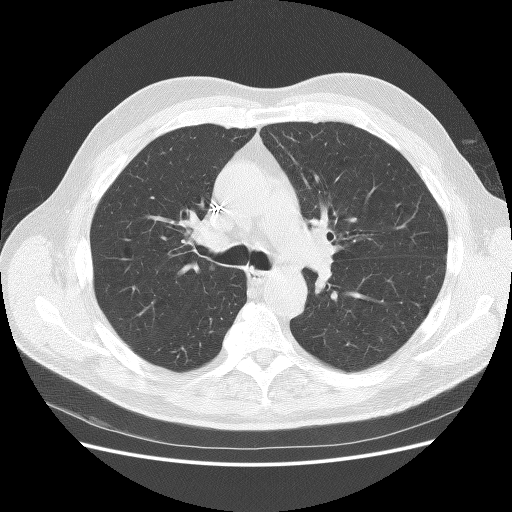
Axial slice 97 of 137 of a chest CT (slice 1 is the lowest), reconstructed with the BONE kernel at 140 kVp; 2.50 mm slice thickness and 370 mm image width.
Pulmonary nodule, outlined by all four readers. Box on this slice left=209, top=265, right=215, bottom=272, the union of the readers' outlines on this slice; the four outlines give a longest diameter on this slice between 4.6 and 4.8 mm. Ratings across the readers, for the whole nodule: texture from 4/5 to 5/5 (solid) across the four readers; margin from 4/5 to 5/5 (circumscribed) across the four readers; sphericity from 4/5 to 5/5 (round) across the four readers; calcification absent, all four readers agreeing; internal structure soft tissue from all four readers; subtlety rated between 3 and 4 out of 5 by the four readers; malignancy likelihood 2–4/5 (the readers disagree). Scale key (1–5): texture non-solid→solid, margin indistinct→circumscribed, sphericity linear→round, subtlety extremely subtle→obvious, malignancy likelihood highly unlikely→highly suspicious of cancer. Box edges are in pixels from the top-left corner of the image.